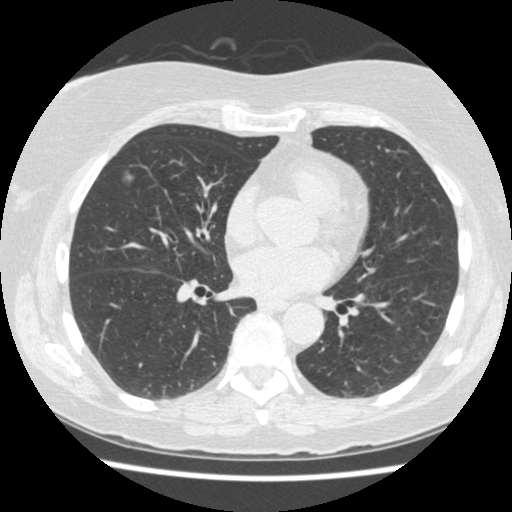
Axial slice 221 of 474 of a chest CT (slice 1 is the lowest), reconstructed with the STANDARD kernel at 120 kVp; 1.25 mm slice thickness and 320 mm image width.
Pulmonary nodule at left=121, top=169, right=135, bottom=187 (box = the union of the readers' outlines on this slice), outlined by all four readers; longest diameter on this slice 8.3 mm on average over the four outlines (4.8–11.9 mm). The readers' prevailing ratings and who disagreed, for the whole nodule: texture 3/5 (part-solid) by three of four readers; the rest gave 2/5 (one); most readers (three of four) put margin at 3/5, others 1/5 (indistinct) (one); sphericity split among the readers: 2/5 (one), 3/5 (ovoid) (one), 4/5 (one), 5/5 (round) (one); calcification absent from all four readers; internal structure soft tissue from all four readers; subtlety 5/5 by two of four readers; the rest gave 3/5 (one), 4/5 (one); malignancy likelihood 5/5 by three of four readers; the rest gave 3/5 (one). Scale key (1–5): texture non-solid→solid, margin indistinct→circumscribed, sphericity linear→round, subtlety extremely subtle→obvious, malignancy likelihood highly unlikely→highly suspicious of cancer. Box edges are in pixels from the top-left corner of the image.